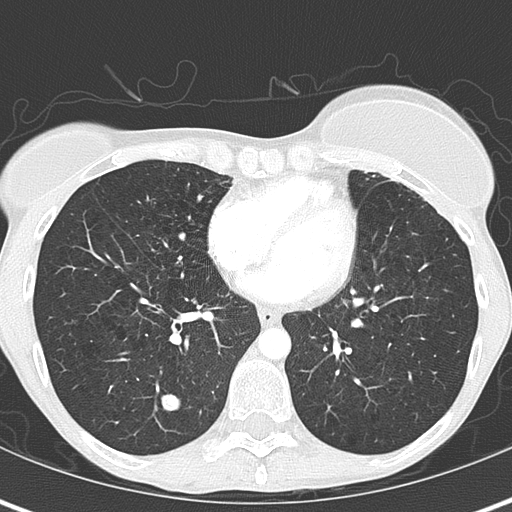
Axial chest CT slice 166 of 345 (counted from the lowest slice); 2.00 mm thick, image width 277 mm. Pulmonary nodule outlined by all four readers; box left=160, top=394, right=181, bottom=411 (the union of the readers' outlines on this slice); longest diameter on this slice 11.8 mm on average over the four outlines (11.1–12.9 mm). The readers' prevailing ratings and who disagreed, for the whole nodule: texture 5/5 (solid), all four readers agreeing; margin 5/5 (circumscribed), all four readers agreeing; sphericity split among the readers: 3/5 (ovoid) (two), 5/5 (round) (two); calcification split among the readers: laminated calcification (two), solid calcification (two); internal structure soft tissue, all four readers agreeing; subtlety 5/5, all four readers agreeing; malignancy likelihood 1/5, all four readers agreeing. Scale key (1–5): texture non-solid→solid, margin indistinct→circumscribed, sphericity linear→round, subtlety extremely subtle→obvious, malignancy likelihood highly unlikely→highly suspicious of cancer. Box edges are in pixels from the top-left corner of the image.
Acquired at 120 kVp and reconstructed with the B70f kernel.